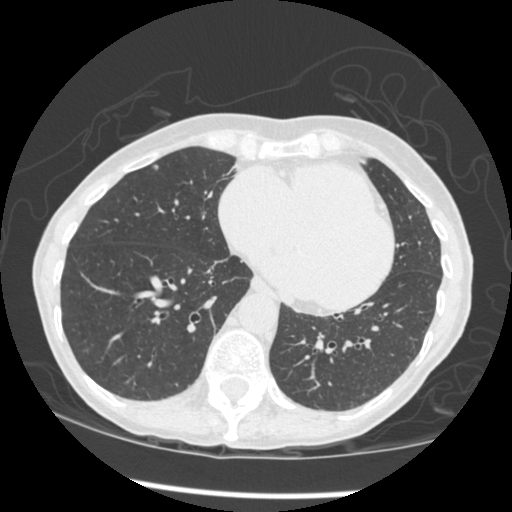
This is axial slice 163 of 461 (slice 1 is the lowest) of a chest CT; the image is 330 mm wide and the slice is 1.25 mm thick. Pulmonary nodule outlined by all four readers; box left=152, top=164, right=159, bottom=171 (the union of the readers' outlines on this slice); longest diameter on this slice 4.4 mm on average over the four outlines (3.8–5.5 mm). Ratings, by the readers' most common answer with dissent counted, for the whole nodule: texture 5/5 (solid) from all four readers; margin 5/5 (circumscribed), all four readers agreeing; most readers (three of four) put sphericity at 5/5 (round), others 4/5 (one); calcification absent, all four readers agreeing; internal structure soft tissue, all four readers agreeing; most readers (three of four) put subtlety at 4/5, others 3/5 (one); malignancy likelihood 2/5 by two of four readers; the rest gave 1/5 (one), 3/5 (one). Scale key (1–5): texture non-solid→solid, margin indistinct→circumscribed, sphericity linear→round, subtlety extremely subtle→obvious, malignancy likelihood highly unlikely→highly suspicious of cancer. Box edges are in pixels from the top-left corner of the image.
Tube voltage 120 kVp; convolution kernel STANDARD.